Axial slice 62 of 150 of a chest CT (slice 1 is the lowest), reconstructed with the LUNG kernel at 120 kVp; 2.50 mm slice thickness and 400 mm image width.
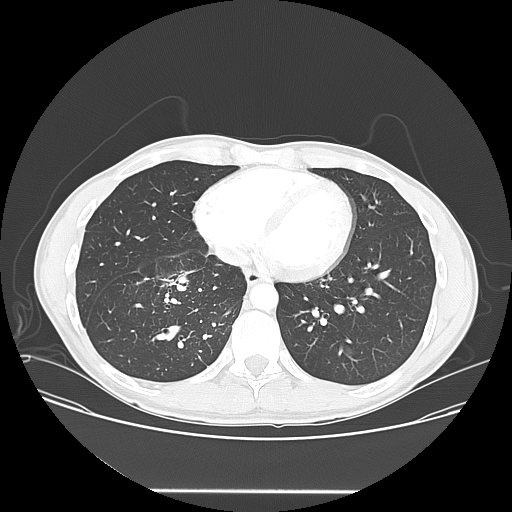
Pulmonary nodule outlined by all four readers, two of them on this slice; box left=345, top=345, right=354, bottom=356 (the union of the readers' outlines on this slice); the two outlines give a longest diameter on this slice between 6.3 and 11.1 mm. Ratings across the readers, for the whole nodule: texture from 4/5 to 5/5 (solid) across the four readers; margin from 4/5 to 5/5 (circumscribed) across the four readers; sphericity from 2/5 to 5/5 (round) across the four readers; calcification absent from all four readers; internal structure soft tissue, all four readers agreeing; subtlety rated between 3 and 5 out of 5 by the four readers; malignancy likelihood from 2/5 to 4/5 across the four readers. Scale key (1–5): texture non-solid→solid, margin indistinct→circumscribed, sphericity linear→round, subtlety extremely subtle→obvious, malignancy likelihood highly unlikely→highly suspicious of cancer. Box edges are in pixels from the top-left corner of the image.